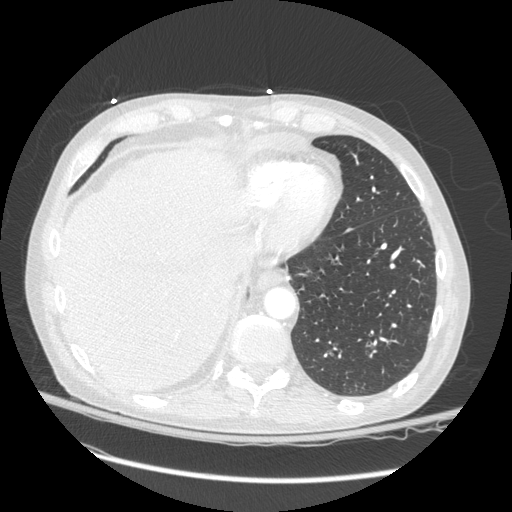
One axial slice (82 of 272, counting up from the lowest) of a chest CT acquired at 120 kVp with the STANDARD kernel; the image is 380 mm wide and the slice is 1.25 mm thick.
Pulmonary nodule outlined by all four readers; box left=344, top=227, right=353, bottom=233 (the union of the readers' outlines on this slice); longest diameter on this slice 6.6 mm on average over the four outlines (5.0–7.3 mm). Ratings, by the readers' most common answer with dissent counted, for the whole nodule: texture 5/5 (solid), all four readers agreeing; margin 5/5 (circumscribed), all four readers agreeing; sphericity 3/5 (ovoid) by three of four readers; the rest gave 5/5 (round) (one); calcification absent, all four readers agreeing; internal structure soft tissue, all four readers agreeing; subtlety 3/5 from all four readers; malignancy likelihood 2/5 by two of four readers; the rest gave 1/5 (one), 3/5 (one). Scale key (1–5): texture non-solid→solid, margin indistinct→circumscribed, sphericity linear→round, subtlety extremely subtle→obvious, malignancy likelihood highly unlikely→highly suspicious of cancer. Box edges are in pixels from the top-left corner of the image.